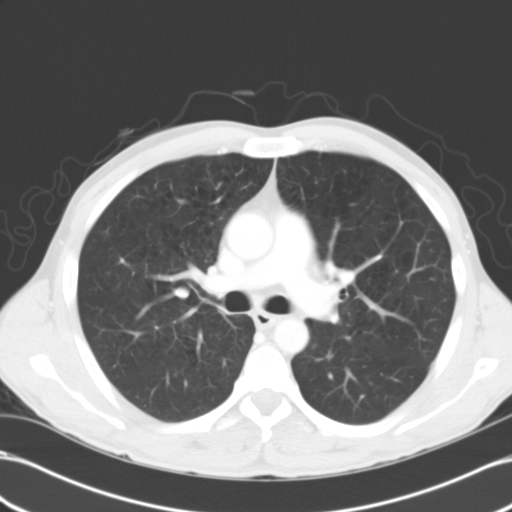
One axial slice (109 of 137, counting up from the lowest) of a chest CT acquired at 120 kVp with the B31f kernel; the image is 354 mm wide and the slice is 5.00 mm thick.
Pulmonary nodule at left=343, top=336, right=351, bottom=341 (box = the union of the readers' outlines on this slice), outlined by all four readers, three of them on this slice; longest diameter on this slice 4.0–5.9 mm across the three outlines. The readers' ratings, as ranges where they differ, for the whole nodule: texture from 4/5 to 5/5 (solid) across the four readers; margin from 4/5 to 5/5 (circumscribed) across the four readers; sphericity from 3/5 (ovoid) to 5/5 (round) across the four readers; calcification absent, all four readers agreeing; internal structure soft tissue from all four readers; subtlety from 2/5 to 4/5 across the four readers; malignancy likelihood from 2/5 to 3/5 across the four readers. Scale key (1–5): texture non-solid→solid, margin indistinct→circumscribed, sphericity linear→round, subtlety extremely subtle→obvious, malignancy likelihood highly unlikely→highly suspicious of cancer. Box edges are in pixels from the top-left corner of the image.